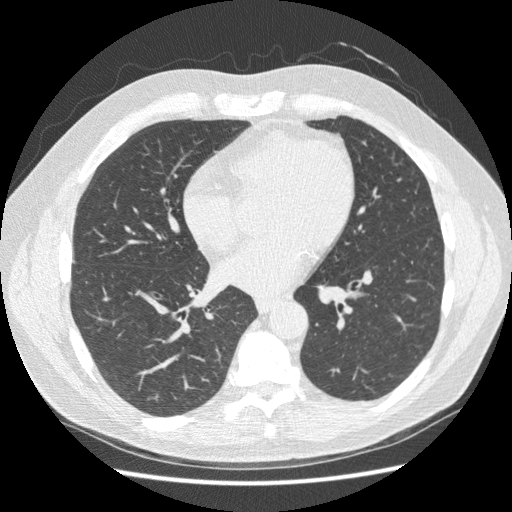
Axial chest CT slice 106 of 250 (counted from the lowest slice); tube voltage 120 kVp, convolution kernel STANDARD; slices 1.25 mm thick, image width 360 mm.
None of the four readers outlined a nodule of 3 mm or more on this slice.